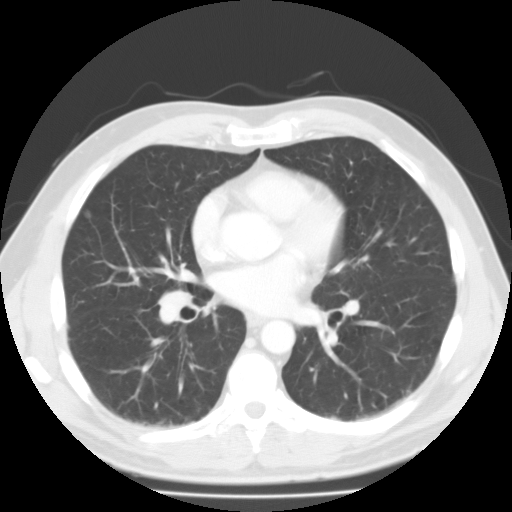
This is axial slice 59 of 116 (slice 1 is the lowest) of a chest CT; the image is 366 mm wide and the slice is 3.00 mm thick. Pulmonary nodule, outlined by three of the four readers. Box on this slice left=84, top=210, right=92, bottom=219, the union of the readers' outlines on this slice; longest diameter on this slice 6.2 mm on average over the three outlines (5.2–6.8 mm). Ratings, by the readers' most common answer with dissent counted, for the whole nodule: most readers (two of three) put texture at 4/5, others 5/5 (solid) (one); margin split among the readers: 3/5 (one), 4/5 (one), 5/5 (circumscribed) (one); sphericity 5/5 (round) by two of three readers; the rest gave 4/5 (one); calcification absent from all three readers; internal structure soft tissue from all three readers; most readers (two of three) put subtlety at 4/5, others 3/5 (one); most readers (two of three) put malignancy likelihood at 3/5, others 1/5 (one). Scale key (1–5): texture non-solid→solid, margin indistinct→circumscribed, sphericity linear→round, subtlety extremely subtle→obvious, malignancy likelihood highly unlikely→highly suspicious of cancer. Box edges are in pixels from the top-left corner of the image.
Scan settings: 135 kVp, FC01 reconstruction kernel.